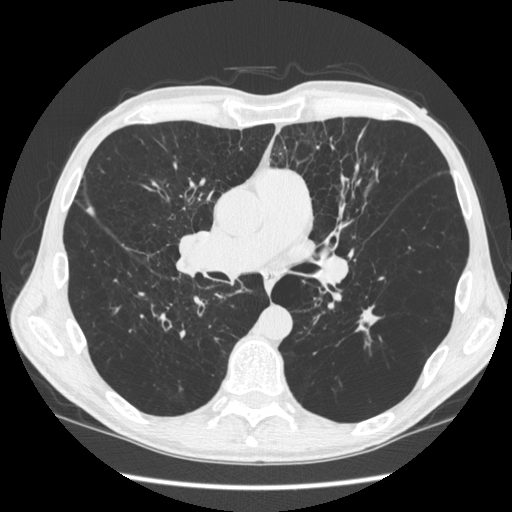
One axial slice (324 of 583, counting up from the lowest) of a chest CT acquired at 120 kVp with the STANDARD kernel; the image is 360 mm wide and the slice is 1.25 mm thick.
Pulmonary nodule outlined by two of the four readers; box left=356, top=305, right=379, bottom=346 (the union of the readers' outlines on this slice); longest diameter on this slice 25.6 mm on average over the two outlines (21.7–29.5 mm). Ratings, by the readers' most common answer with dissent counted, for the whole nodule: texture 5/5 (solid) from both readers; margin split among the readers: 1/5 (indistinct) (one), 4/5 (one); sphericity split among the readers: 1/5 (linear) (one), 2/5 (one); calcification absent from both readers; internal structure soft tissue from both readers; subtlety 5/5, both readers agreeing; malignancy likelihood split among the readers: 2/5 (one), 3/5 (one). Scale key (1–5): texture non-solid→solid, margin indistinct→circumscribed, sphericity linear→round, subtlety extremely subtle→obvious, malignancy likelihood highly unlikely→highly suspicious of cancer. Box edges are in pixels from the top-left corner of the image.